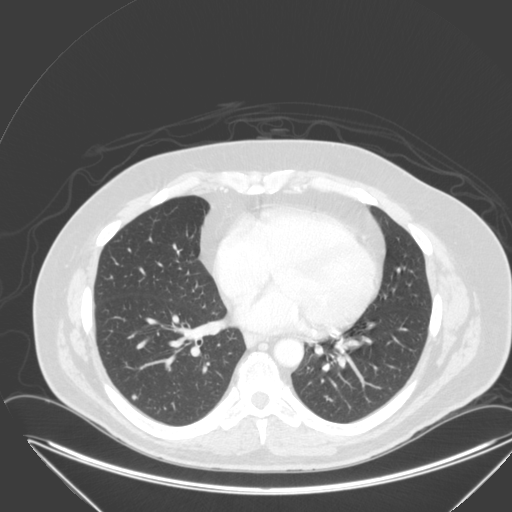
One axial slice (133 of 315, counting up from the lowest) of a chest CT acquired at 120 kVp with the B kernel; the image is 425 mm wide and the slice is 2.00 mm thick.
Pulmonary nodule at left=131, top=394, right=138, bottom=400 (box = the union of the readers' outlines on this slice), outlined by all four readers; longest diameter on this slice 5.8 mm on average over the four outlines (5.2–6.7 mm). Ratings, by the readers' most common answer with dissent counted, for the whole nodule: texture 5/5 (solid) by three of four readers; the rest gave 4/5 (one); most readers (three of four) put margin at 5/5 (circumscribed), others 4/5 (one); most readers (three of four) put sphericity at 5/5 (round), others 4/5 (one); calcification absent, all four readers agreeing; internal structure soft tissue, all four readers agreeing; subtlety split among the readers: 2/5 (one), 3/5 (one), 4/5 (one), 5/5 (one); malignancy likelihood split among the readers: 2/5 (two), 3/5 (two). Scale key (1–5): texture non-solid→solid, margin indistinct→circumscribed, sphericity linear→round, subtlety extremely subtle→obvious, malignancy likelihood highly unlikely→highly suspicious of cancer. Box edges are in pixels from the top-left corner of the image.